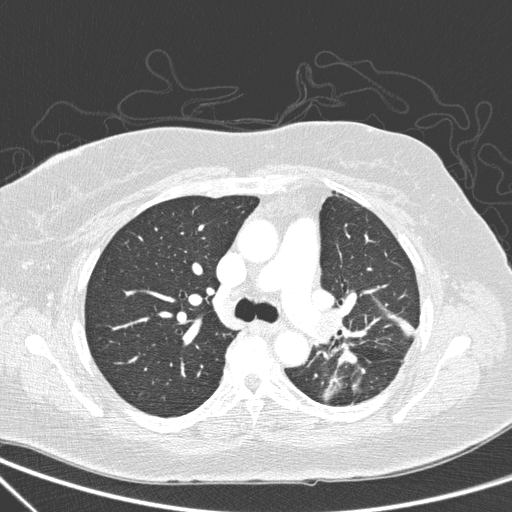
One axial slice (183 of 266, counting up from the lowest) of a chest CT acquired at 120 kVp with the D kernel; the image is 342 mm wide and the slice is 1.00 mm thick.
Pulmonary nodule outlined by one of the four readers; box left=346, top=351, right=356, bottom=363 (that reader's outline on this slice); longest diameter on this slice 10.4 mm. Ratings by that reader, for the whole nodule: texture 5/5 (solid); margin 3/5; sphericity 2/5; calcification absent; internal structure soft tissue; subtlety 3/5; malignancy likelihood 4/5. Scale key (1–5): texture non-solid→solid, margin indistinct→circumscribed, sphericity linear→round, subtlety extremely subtle→obvious, malignancy likelihood highly unlikely→highly suspicious of cancer. Box edges are in pixels from the top-left corner of the image.